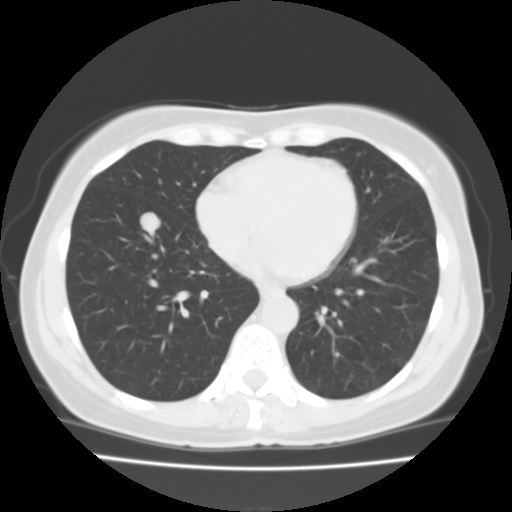
Slice 38/105 of a chest CT, counting up from the lowest; image width 330 mm, slice thickness 3.00 mm. Pulmonary nodule at left=139, top=211, right=162, bottom=236 (box = the union of the readers' outlines on this slice), outlined by all four readers; the four outlines give a longest diameter on this slice between 15.3 and 15.9 mm. Ratings across the readers, for the whole nodule: texture 5/5 (solid) from all four readers; margin from 3/5 to 5/5 (circumscribed) across the four readers; sphericity from 4/5 to 5/5 (round) across the four readers; calcification absent from all four readers; internal structure soft tissue from all four readers; subtlety 3–5/5 (the readers disagree); malignancy likelihood rated between 2 and 5 out of 5 by the four readers. Scale key (1–5): texture non-solid→solid, margin indistinct→circumscribed, sphericity linear→round, subtlety extremely subtle→obvious, malignancy likelihood highly unlikely→highly suspicious of cancer. Box edges are in pixels from the top-left corner of the image.
Tube voltage 135 kVp; convolution kernel FC01.